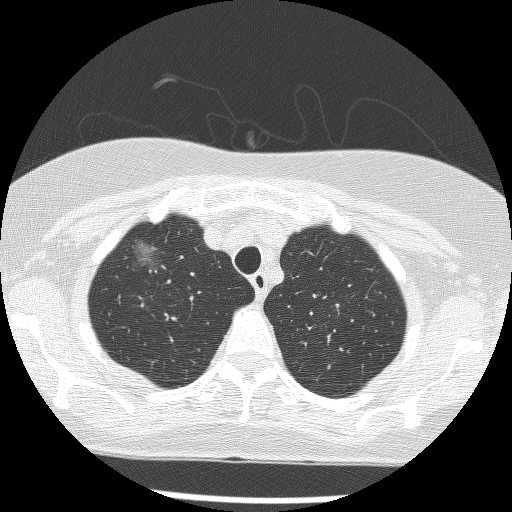
Axial chest CT slice 203 of 241 (counted from the lowest slice); tube voltage 120 kVp, convolution kernel BONE; slices 1.25 mm thick, image width 300 mm.
Pulmonary nodule outlined by all four readers; box left=132, top=239, right=162, bottom=270 (the union of the readers' outlines on this slice); longest diameter on this slice 20.0–21.8 mm across the four outlines. The readers' ratings, as ranges where they differ, for the whole nodule: texture from 1/5 (non-solid) to 2/5 across the four readers; margin from 2/5 to 3/5 across the four readers; sphericity from 2/5 to 4/5 across the four readers; calcification absent from all four readers; internal structure soft tissue from all four readers; subtlety from 4/5 to 5/5 across the four readers; malignancy likelihood 3–5/5 (the readers disagree). Scale key (1–5): texture non-solid→solid, margin indistinct→circumscribed, sphericity linear→round, subtlety extremely subtle→obvious, malignancy likelihood highly unlikely→highly suspicious of cancer. Box edges are in pixels from the top-left corner of the image.